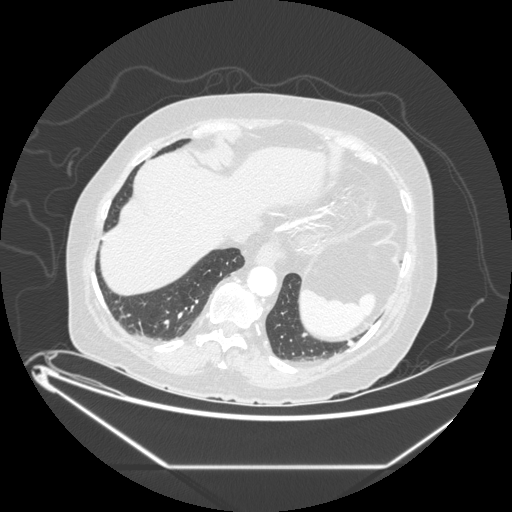
Axial chest CT slice 33 of 197 (counted from the lowest slice); 1.25 mm thick, image width 440 mm. Pulmonary nodule outlined by two of the four readers; box left=302, top=332, right=308, bottom=337 (the union of the readers' outlines on this slice); median longest diameter on this slice 4.3 mm (readers' outlines 3.1–5.5 mm). Median ratings and the readers' spread, for the whole nodule: texture 5/5 (solid), both readers agreeing; median margin 4.5/5 (readers ranged 4/5 to 5/5 (circumscribed)); median sphericity 2.5/5 (readers ranged 2/5 to 3/5 (ovoid)); calcification absent, both readers agreeing; internal structure soft tissue, both readers agreeing; subtlety 2.5/5 at the median of two readers, spread 2–3; malignancy likelihood 3/5, both readers agreeing. Scale key (1–5): texture non-solid→solid, margin indistinct→circumscribed, sphericity linear→round, subtlety extremely subtle→obvious, malignancy likelihood highly unlikely→highly suspicious of cancer. Box edges are in pixels from the top-left corner of the image.
Acquired at 120 kVp and reconstructed with the STANDARD kernel.